One axial slice (53 of 133, counting up from the lowest) of a chest CT acquired at 120 kVp with the LUNG kernel; the image is 360 mm wide and the slice is 2.50 mm thick.
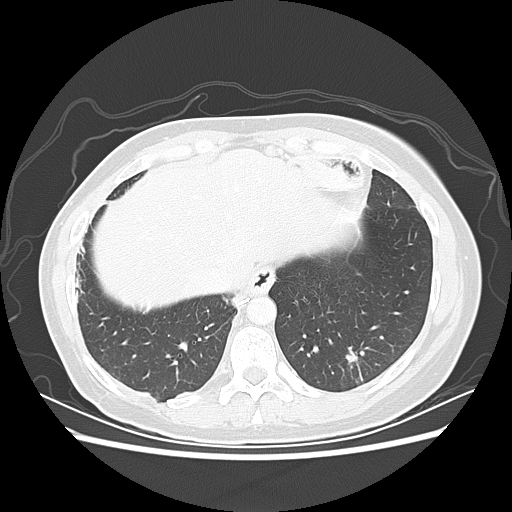
Pulmonary nodule at left=344, top=352, right=358, bottom=365 (box = the union of the readers' outlines on this slice), outlined by all four readers; longest diameter on this slice 9.4 mm on average over the four outlines (7.9–10.1 mm). Ratings, by the readers' most common answer with dissent counted, for the whole nodule: texture 5/5 (solid) by three of four readers; the rest gave 4/5 (one); margin 4/5 by three of four readers; the rest gave 3/5 (one); sphericity 3/5 (ovoid) by three of four readers; the rest gave 5/5 (round) (one); calcification absent, all four readers agreeing; internal structure soft tissue from all four readers; subtlety split among the readers: 4/5 (two), 5/5 (two); most readers (three of four) put malignancy likelihood at 4/5, others 3/5 (one). Scale key (1–5): texture non-solid→solid, margin indistinct→circumscribed, sphericity linear→round, subtlety extremely subtle→obvious, malignancy likelihood highly unlikely→highly suspicious of cancer. Box edges are in pixels from the top-left corner of the image.